One axial slice (79 of 141, counting up from the lowest) of a chest CT acquired at 120 kVp with the STANDARD kernel; the image is 360 mm wide and the slice is 2.50 mm thick.
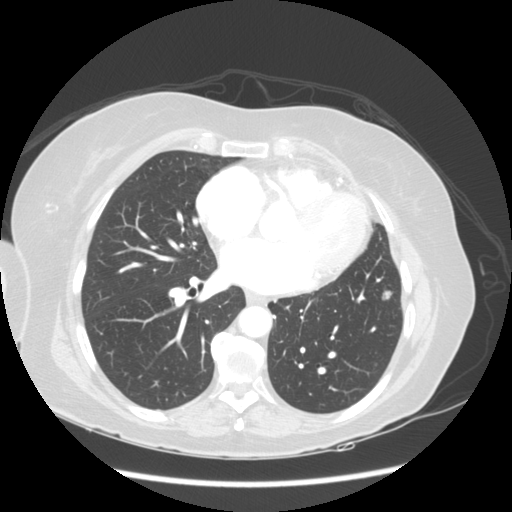
Pulmonary nodule, outlined by all four readers. Box on this slice left=382, top=289, right=393, bottom=301, the union of the readers' outlines on this slice; the four outlines give a longest diameter on this slice between 8.6 and 10.5 mm. The readers' ratings, as ranges where they differ, for the whole nodule: texture from 4/5 to 5/5 (solid) across the four readers; margin from 2/5 to 4/5 across the four readers; sphericity from 3/5 (ovoid) to 4/5 across the four readers; calcification absent, all four readers agreeing; internal structure soft tissue, all four readers agreeing; subtlety from 4/5 to 5/5 across the four readers; malignancy likelihood rated between 3 and 4 out of 5 by the four readers. Scale key (1–5): texture non-solid→solid, margin indistinct→circumscribed, sphericity linear→round, subtlety extremely subtle→obvious, malignancy likelihood highly unlikely→highly suspicious of cancer. Box edges are in pixels from the top-left corner of the image.